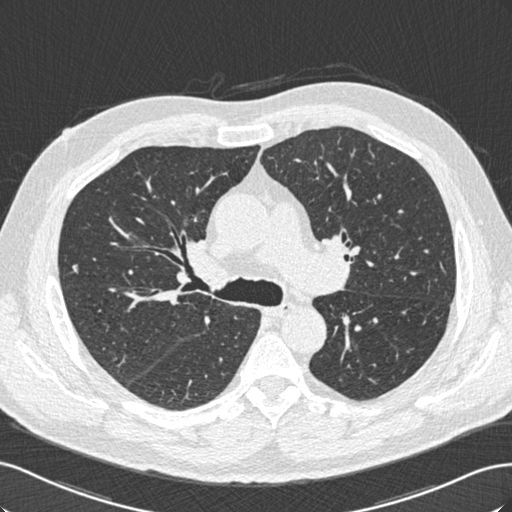
Axial chest CT slice 368 of 529 (counted from the lowest slice); tube voltage 120 kVp, convolution kernel B30f; slices 0.75 mm thick, image width 360 mm.
Pulmonary nodule at left=73, top=266, right=77, bottom=272 (box = that reader's outline on this slice), outlined by one of the four readers; longest diameter on this slice 5.1 mm. Ratings by that reader, for the whole nodule: texture 5/5 (solid); margin 5/5 (circumscribed); sphericity 3/5 (ovoid); calcification absent; internal structure soft tissue; subtlety 5/5; malignancy likelihood 3/5. Scale key (1–5): texture non-solid→solid, margin indistinct→circumscribed, sphericity linear→round, subtlety extremely subtle→obvious, malignancy likelihood highly unlikely→highly suspicious of cancer. Box edges are in pixels from the top-left corner of the image.